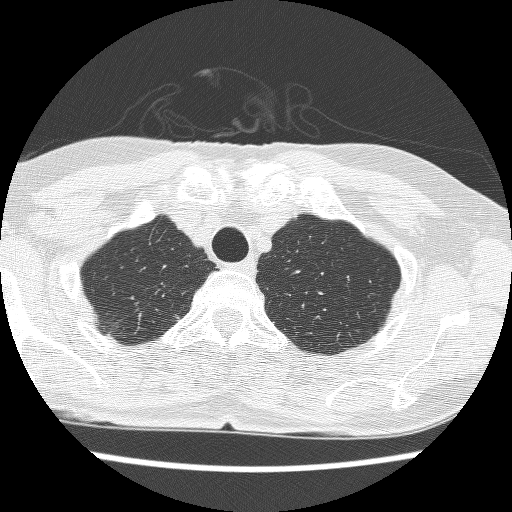
Axial chest CT slice 209 of 241 (counted from the lowest slice); 1.25 mm thick, image width 300 mm. Pulmonary nodule at left=173, top=314, right=180, bottom=321 (box = the one reader's outline on this slice), outlined by two of the four readers, one of them on this slice; longest diameter on this slice 4.7 mm. The readers' prevailing ratings and who disagreed, for the whole nodule: texture split among the readers: 4/5 (one), 5/5 (solid) (one); margin split among the readers: 4/5 (one), 5/5 (circumscribed) (one); sphericity split among the readers: 4/5 (one), 5/5 (round) (one); calcification absent, both readers agreeing; internal structure soft tissue from both readers; subtlety split among the readers: 4/5 (one), 5/5 (one); malignancy likelihood 4/5 from both readers. Scale key (1–5): texture non-solid→solid, margin indistinct→circumscribed, sphericity linear→round, subtlety extremely subtle→obvious, malignancy likelihood highly unlikely→highly suspicious of cancer. Box edges are in pixels from the top-left corner of the image.
Acquired at 120 kVp and reconstructed with the BONE kernel.